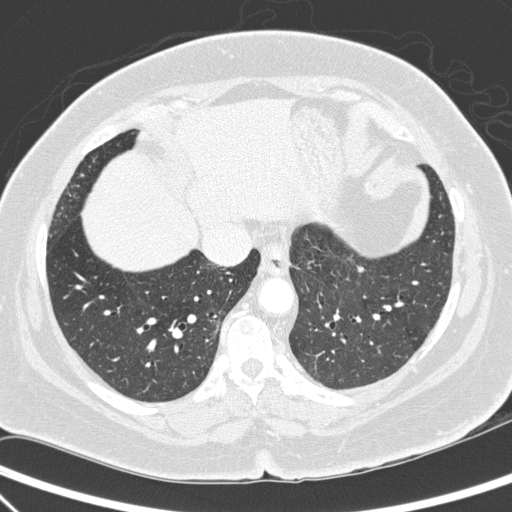
Slice 88/272 of a chest CT, counting up from the lowest; image width 346 mm, slice thickness 1.00 mm. Pulmonary nodule, outlined by two of the four readers. Box on this slice left=355, top=265, right=365, bottom=274, the union of the readers' outlines on this slice; longest diameter on this slice 6.2 mm on average over the two outlines (4.5–7.9 mm). Ratings, by the readers' most common answer with dissent counted, for the whole nodule: texture 5/5 (solid), both readers agreeing; margin split among the readers: 4/5 (one), 5/5 (circumscribed) (one); sphericity split among the readers: 2/5 (one), 4/5 (one); calcification absent, both readers agreeing; internal structure soft tissue from both readers; subtlety split among the readers: 1/5 (one), 4/5 (one); malignancy likelihood split among the readers: 1/5 (one), 3/5 (one). Scale key (1–5): texture non-solid→solid, margin indistinct→circumscribed, sphericity linear→round, subtlety extremely subtle→obvious, malignancy likelihood highly unlikely→highly suspicious of cancer. Box edges are in pixels from the top-left corner of the image.
Acquired at 140 kVp and reconstructed with the D kernel.